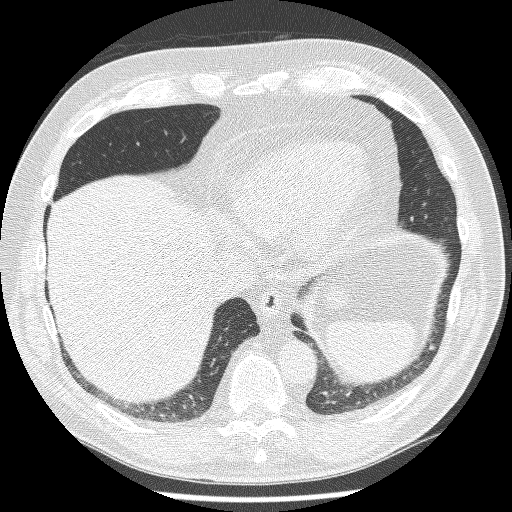
Chest CT, axial plane, 120 kVp, kernel BONE. Slice 73/244 from the bottom of the scan; thickness 1.25 mm; image width 345 mm.
Pulmonary nodule, outlined by three of the four readers. Box on this slice left=429, top=344, right=436, bottom=351, the union of the readers' outlines on this slice; longest diameter on this slice 5.3–5.4 mm across the three outlines. The readers' ratings, as ranges where they differ, for the whole nodule: texture from 4/5 to 5/5 (solid) across the three readers; margin from 2/5 to 5/5 (circumscribed) across the three readers; sphericity from 3/5 (ovoid) to 5/5 (round) across the three readers; calcification absent from all three readers; internal structure soft tissue, all three readers agreeing; subtlety rated between 1 and 3 out of 5 by the three readers; malignancy likelihood 2–3/5 (the readers disagree). Scale key (1–5): texture non-solid→solid, margin indistinct→circumscribed, sphericity linear→round, subtlety extremely subtle→obvious, malignancy likelihood highly unlikely→highly suspicious of cancer. Box edges are in pixels from the top-left corner of the image.